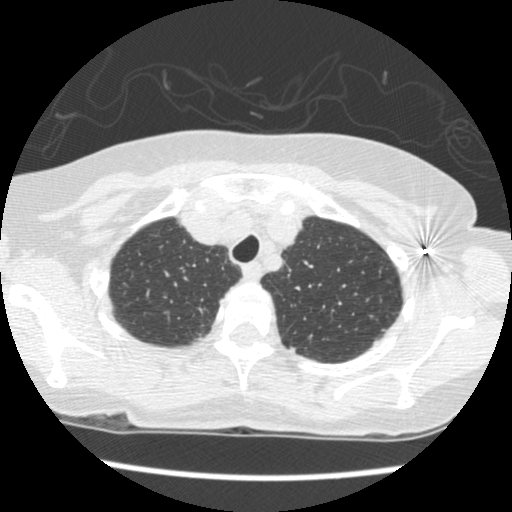
Slice 392/461 of a chest CT, counting up from the lowest; image width 300 mm, slice thickness 1.25 mm. Pulmonary nodule, outlined by all four readers. Box on this slice left=289, top=346, right=296, bottom=353, the union of the readers' outlines on this slice; the four outlines give a longest diameter on this slice between 2.5 and 5.4 mm. Ratings across the readers, for the whole nodule: texture 5/5 (solid) from all four readers; margin from 4/5 to 5/5 (circumscribed) across the four readers; sphericity from 3/5 (ovoid) to 5/5 (round) across the four readers; calcification absent, all four readers agreeing; internal structure soft tissue from all four readers; subtlety rated between 3 and 4 out of 5 by the four readers; malignancy likelihood from 1/5 to 4/5 across the four readers. Scale key (1–5): texture non-solid→solid, margin indistinct→circumscribed, sphericity linear→round, subtlety extremely subtle→obvious, malignancy likelihood highly unlikely→highly suspicious of cancer. Box edges are in pixels from the top-left corner of the image.
Scan settings: 120 kVp, STANDARD reconstruction kernel.